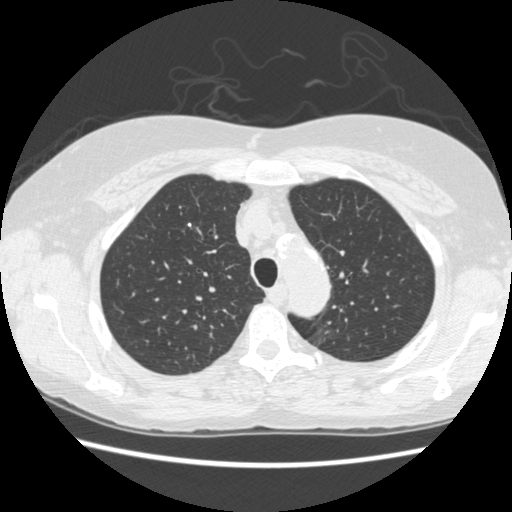
Axial slice 376 of 477 of a chest CT (slice 1 is the lowest), reconstructed with the STANDARD kernel at 120 kVp; 1.25 mm slice thickness and 340 mm image width.
Pulmonary nodule, outlined by one of the four readers. Box on this slice left=187, top=222, right=191, bottom=226, that reader's outline on this slice; longest diameter on this slice 3.0 mm. That reader's ratings, for the whole nodule: texture 5/5 (solid); margin 5/5 (circumscribed); sphericity 5/5 (round); calcification solid calcification; internal structure soft tissue; subtlety 5/5; malignancy likelihood 1/5. Scale key (1–5): texture non-solid→solid, margin indistinct→circumscribed, sphericity linear→round, subtlety extremely subtle→obvious, malignancy likelihood highly unlikely→highly suspicious of cancer. Box edges are in pixels from the top-left corner of the image.